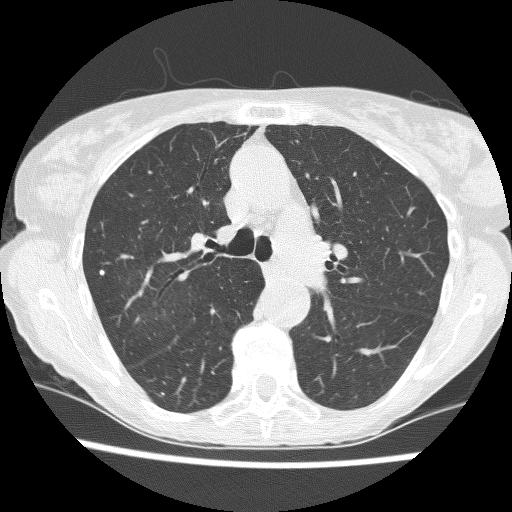
Chest CT, axial plane, 120 kVp, kernel BONE. Slice 156/240 from the bottom of the scan; thickness 1.25 mm; image width 290 mm.
Pulmonary nodule outlined by one of the four readers; box left=99, top=270, right=105, bottom=275 (that reader's outline on this slice); longest diameter on this slice 3.8 mm. That reader's ratings, for the whole nodule: texture 5/5 (solid); margin 5/5 (circumscribed); sphericity 4/5; calcification solid calcification; internal structure soft tissue; subtlety 4/5; malignancy likelihood 1/5. Scale key (1–5): texture non-solid→solid, margin indistinct→circumscribed, sphericity linear→round, subtlety extremely subtle→obvious, malignancy likelihood highly unlikely→highly suspicious of cancer. Box edges are in pixels from the top-left corner of the image.